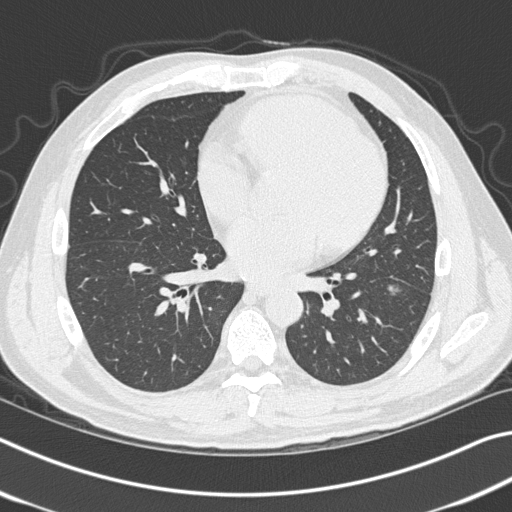
Axial chest CT slice 165 of 327 (counted from the lowest slice); 1.00 mm thick, image width 340 mm. Pulmonary nodule outlined by all four readers, three of them on this slice; box left=386, top=284, right=402, bottom=296 (the union of the readers' outlines on this slice); median longest diameter on this slice 10.4 mm (readers' outlines 6.1–11.0 mm). Ratings, median across the readers with their spread, for the whole nodule: texture 5/5 (solid) from all four readers; median margin 5/5 (circumscribed) (readers ranged 4/5 to 5/5 (circumscribed)); sphericity 4.5/5 at the median of four readers, spread 3/5 (ovoid) to 5/5 (round); calcification absent from all four readers; internal structure soft tissue from all four readers; median subtlety 5/5 (readers ranged 4–5); median malignancy likelihood 4.5/5 (readers ranged 3–5). Scale key (1–5): texture non-solid→solid, margin indistinct→circumscribed, sphericity linear→round, subtlety extremely subtle→obvious, malignancy likelihood highly unlikely→highly suspicious of cancer. Box edges are in pixels from the top-left corner of the image.
Acquired at 120 kVp and reconstructed with the B45f kernel.